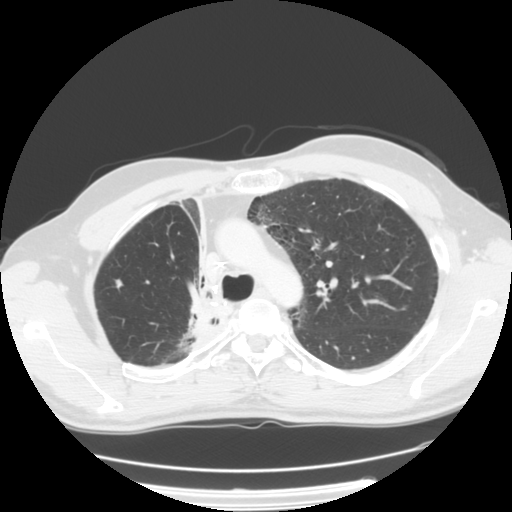
One axial slice (101 of 133, counting up from the lowest) of a chest CT acquired at 120 kVp with the STANDARD kernel; the image is 360 mm wide and the slice is 2.50 mm thick.
Pulmonary nodule at left=114, top=279, right=124, bottom=292 (box = the union of the readers' outlines on this slice), outlined by all four readers; median longest diameter on this slice 7.0 mm (readers' outlines 5.1–10.1 mm). Median ratings and the readers' spread, for the whole nodule: texture 5/5 (solid) from all four readers; median margin 4.5/5 (readers ranged 3/5 to 5/5 (circumscribed)); sphericity 4/5 at the median of four readers, spread 3/5 (ovoid) to 5/5 (round); calcification absent from all four readers; internal structure soft tissue, all four readers agreeing; subtlety 3.5/5 at the median of four readers, spread 3–5; malignancy likelihood 2.5/5 at the median of four readers, spread 2–4. Scale key (1–5): texture non-solid→solid, margin indistinct→circumscribed, sphericity linear→round, subtlety extremely subtle→obvious, malignancy likelihood highly unlikely→highly suspicious of cancer. Box edges are in pixels from the top-left corner of the image.